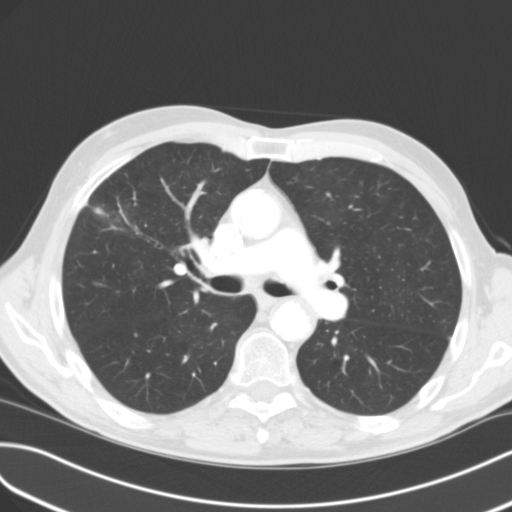
Axial chest CT slice 69 of 114 (counted from the lowest slice); 3.00 mm thick, image width 353 mm. Pulmonary nodule outlined by all four readers, three of them on this slice; box left=92, top=207, right=105, bottom=216 (the union of the readers' outlines on this slice); median longest diameter on this slice 9.2 mm (readers' outlines 7.7–9.6 mm). Ratings, median across the readers with their spread, for the whole nodule: texture 4.5/5 at the median of four readers, spread 4/5 to 5/5 (solid); median margin 4/5 (readers ranged 3/5 to 5/5 (circumscribed)); sphericity 3.5/5 at the median of four readers, spread 3/5 (ovoid) to 4/5; calcification absent, all four readers agreeing; internal structure soft tissue, all four readers agreeing; subtlety 5/5 from all four readers; malignancy likelihood 4/5 at the median of four readers, spread 3–5. Scale key (1–5): texture non-solid→solid, margin indistinct→circumscribed, sphericity linear→round, subtlety extremely subtle→obvious, malignancy likelihood highly unlikely→highly suspicious of cancer. Box edges are in pixels from the top-left corner of the image.
Tube voltage 120 kVp; convolution kernel B31f.